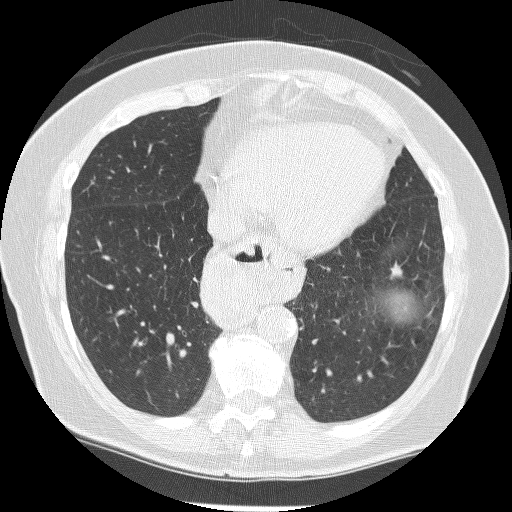
Axial slice 87 of 240 of a chest CT (slice 1 is the lowest), reconstructed with the BONE kernel at 120 kVp; 1.25 mm slice thickness and 309 mm image width.
Pulmonary nodule, outlined by three of the four readers. Box on this slice left=389, top=260, right=402, bottom=281, the union of the readers' outlines on this slice; longest diameter on this slice 11.9 mm on average over the three outlines (9.8–13.2 mm). Ratings, by the readers' most common answer with dissent counted, for the whole nodule: texture 5/5 (solid) from all three readers; margin 5/5 (circumscribed) by two of three readers; the rest gave 4/5 (one); sphericity 2/5, all three readers agreeing; calcification absent from all three readers; internal structure soft tissue from all three readers; most readers (two of three) put subtlety at 4/5, others 2/5 (one); malignancy likelihood 4/5 by two of three readers; the rest gave 5/5 (one). Scale key (1–5): texture non-solid→solid, margin indistinct→circumscribed, sphericity linear→round, subtlety extremely subtle→obvious, malignancy likelihood highly unlikely→highly suspicious of cancer. Box edges are in pixels from the top-left corner of the image.